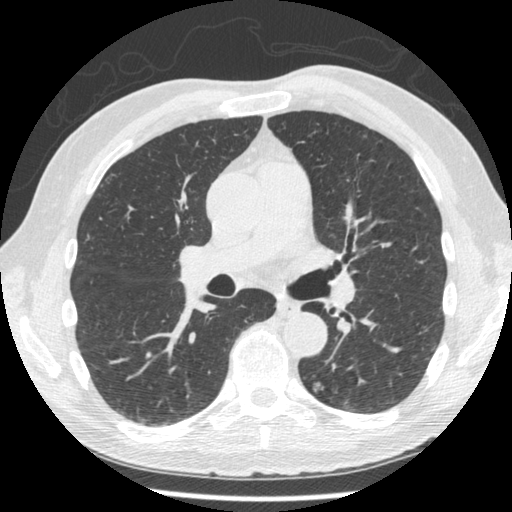
Axial slice 263 of 481 of a chest CT (slice 1 is the lowest), reconstructed with the STANDARD kernel at 120 kVp; 1.25 mm slice thickness and 340 mm image width.
Pulmonary nodule at left=312, top=381, right=324, bottom=395 (box = the union of the readers' outlines on this slice), outlined by three of the four readers; median longest diameter on this slice 9.6 mm (readers' outlines 8.1–9.9 mm). Ratings, median across the readers with their spread, for the whole nodule: median texture 3/5 (part-solid) (readers ranged 2/5 to 4/5); margin 2/5 at the median of three readers, spread 2/5 to 4/5; median sphericity 3/5 (ovoid) (readers ranged 2/5 to 4/5); calcification absent, all three readers agreeing; internal structure soft tissue from all three readers; subtlety 3/5 at the median of three readers, spread 3–4; malignancy likelihood 2/5 at the median of three readers, spread 1–3. Scale key (1–5): texture non-solid→solid, margin indistinct→circumscribed, sphericity linear→round, subtlety extremely subtle→obvious, malignancy likelihood highly unlikely→highly suspicious of cancer. Box edges are in pixels from the top-left corner of the image.